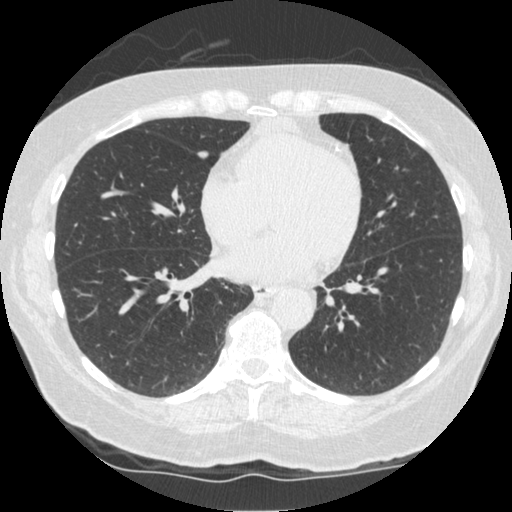
Chest CT, axial plane, 120 kVp, kernel STANDARD. Slice 199/519 from the bottom of the scan; thickness 1.25 mm; image width 330 mm.
Pulmonary nodule outlined by all four readers; box left=197, top=151, right=209, bottom=159 (the union of the readers' outlines on this slice); the four outlines give a longest diameter on this slice between 7.5 and 8.6 mm. Ratings across the readers, for the whole nodule: texture 5/5 (solid) from all four readers; margin from 4/5 to 5/5 (circumscribed) across the four readers; sphericity 3/5 (ovoid), all four readers agreeing; calcification absent from all four readers; internal structure soft tissue from all four readers; subtlety rated between 4 and 5 out of 5 by the four readers; malignancy likelihood from 2/5 to 4/5 across the four readers. Scale key (1–5): texture non-solid→solid, margin indistinct→circumscribed, sphericity linear→round, subtlety extremely subtle→obvious, malignancy likelihood highly unlikely→highly suspicious of cancer. Box edges are in pixels from the top-left corner of the image.